Axial chest CT slice 186 of 417 (counted from the lowest slice); tube voltage 120 kVp, convolution kernel STANDARD; slices 1.25 mm thick, image width 360 mm.
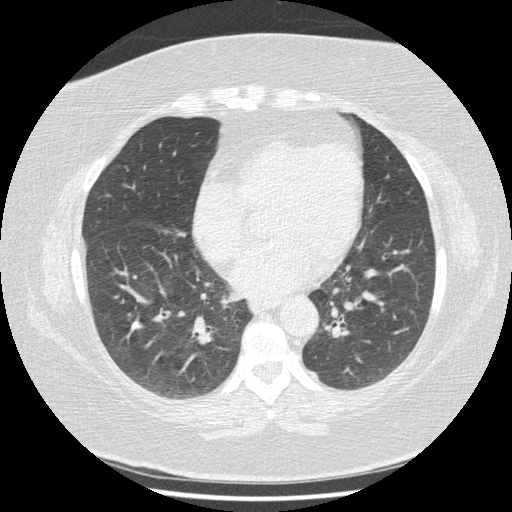
Pulmonary nodule at left=131, top=322, right=143, bottom=330 (box = the union of the readers' outlines on this slice), outlined by all four readers; longest diameter on this slice 4.7–8.6 mm across the four outlines. The readers' ratings, as ranges where they differ, for the whole nodule: texture 5/5 (solid) from all four readers; margin 5/5 (circumscribed), all four readers agreeing; sphericity from 3/5 (ovoid) to 4/5 across the four readers; calcification: solid calcification (three), absent (one); internal structure soft tissue from all four readers; subtlety 5/5 from all four readers; malignancy likelihood 1/5, all four readers agreeing. Scale key (1–5): texture non-solid→solid, margin indistinct→circumscribed, sphericity linear→round, subtlety extremely subtle→obvious, malignancy likelihood highly unlikely→highly suspicious of cancer. Box edges are in pixels from the top-left corner of the image.